Axial slice 71 of 143 of a chest CT (slice 1 is the lowest), reconstructed with the LUNG kernel at 120 kVp; 2.50 mm slice thickness and 400 mm image width.
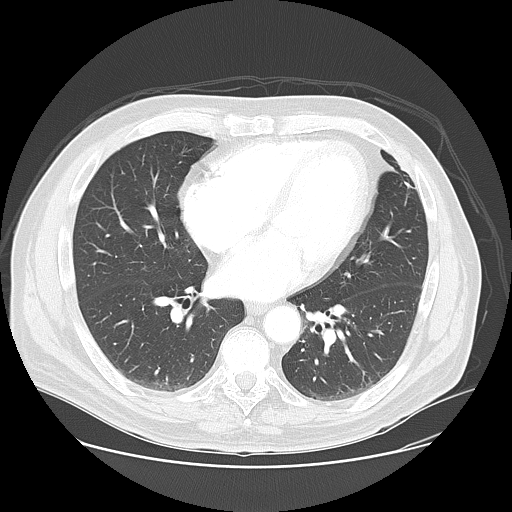
No nodule of 3 mm or larger was outlined by any of the four readers on this slice.